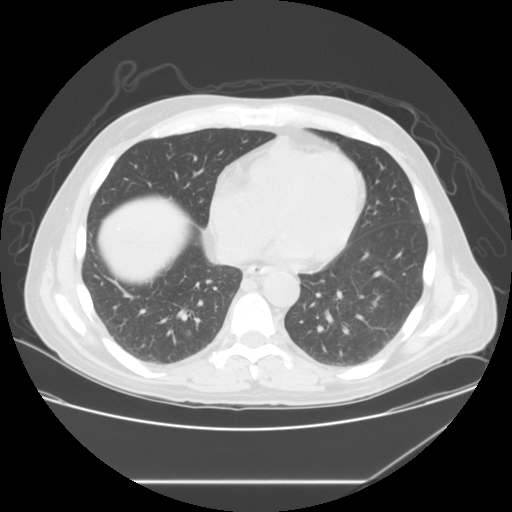
This is axial slice 66 of 133 (slice 1 is the lowest) of a chest CT; the image is 400 mm wide and the slice is 2.50 mm thick. Pulmonary nodule, outlined by three of the four readers, two of them on this slice. Box on this slice left=186, top=329, right=191, bottom=337, the union of the readers' outlines on this slice; median longest diameter on this slice 6.2 mm (readers' outlines 5.6–6.7 mm). Median ratings and the readers' spread, for the whole nodule: median texture 3/5 (part-solid) (readers ranged 2/5 to 5/5 (solid)); margin 5/5 (circumscribed) at the median of three readers, spread 4/5 to 5/5 (circumscribed); sphericity 4/5 at the median of three readers, spread 4/5 to 5/5 (round); calcification absent from all three readers; internal structure: air (two), soft tissue (one); subtlety 3/5 at the median of three readers, spread 3–4; median malignancy likelihood 3/5 (readers ranged 3–4). Scale key (1–5): texture non-solid→solid, margin indistinct→circumscribed, sphericity linear→round, subtlety extremely subtle→obvious, malignancy likelihood highly unlikely→highly suspicious of cancer. Box edges are in pixels from the top-left corner of the image.
Tube voltage 120 kVp; convolution kernel STANDARD.